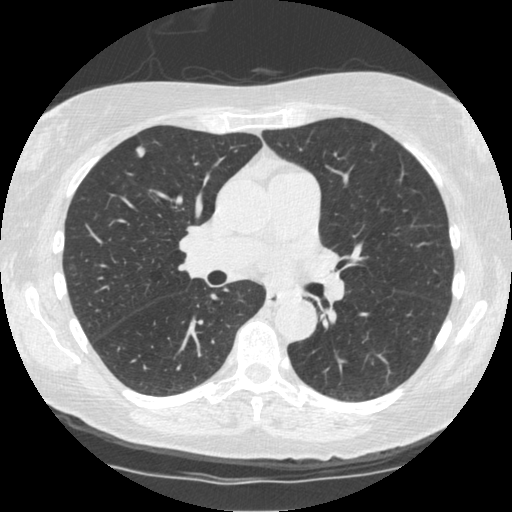
Chest CT, axial plane, 120 kVp, kernel STANDARD. Slice 274/519 from the bottom of the scan; thickness 1.25 mm; image width 330 mm.
Pulmonary nodule, outlined by all four readers. Box on this slice left=135, top=145, right=146, bottom=158, the union of the readers' outlines on this slice; longest diameter on this slice 8.1 mm on average over the four outlines (7.5–8.6 mm). Ratings, by the readers' most common answer with dissent counted, for the whole nodule: texture 5/5 (solid), all four readers agreeing; margin split among the readers: 4/5 (two), 5/5 (circumscribed) (two); sphericity 3/5 (ovoid) by two of four readers; the rest gave 4/5 (one), 5/5 (round) (one); calcification absent, all four readers agreeing; internal structure soft tissue from all four readers; most readers (three of four) put subtlety at 5/5, others 4/5 (one); most readers (three of four) put malignancy likelihood at 3/5, others 2/5 (one). Scale key (1–5): texture non-solid→solid, margin indistinct→circumscribed, sphericity linear→round, subtlety extremely subtle→obvious, malignancy likelihood highly unlikely→highly suspicious of cancer. Box edges are in pixels from the top-left corner of the image.